Chest CT, axial plane, 120 kVp, kernel STANDARD. Slice 316/583 from the bottom of the scan; thickness 1.25 mm; image width 360 mm.
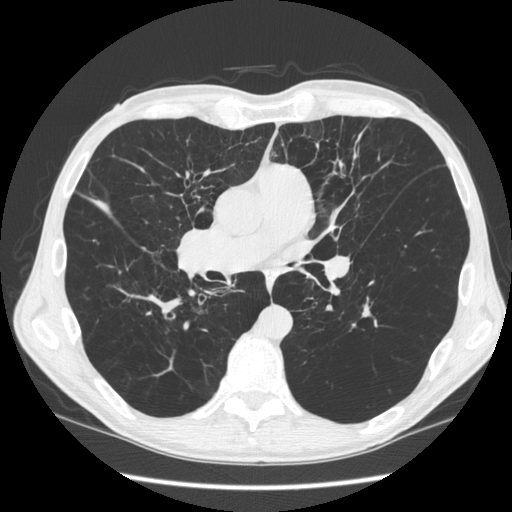
Pulmonary nodule at left=362, top=297, right=371, bottom=317 (box = the union of the readers' outlines on this slice), outlined by two of the four readers; median longest diameter on this slice 11.8 mm (readers' outlines 8.9–14.7 mm). Median ratings and the readers' spread, for the whole nodule: texture 5/5 (solid) from both readers; margin 2.5/5 at the median of two readers, spread 1/5 (indistinct) to 4/5; median sphericity 1.5/5 (readers ranged 1/5 (linear) to 2/5); calcification absent, both readers agreeing; internal structure soft tissue from both readers; subtlety 5/5, both readers agreeing; median malignancy likelihood 2.5/5 (readers ranged 2–3). Scale key (1–5): texture non-solid→solid, margin indistinct→circumscribed, sphericity linear→round, subtlety extremely subtle→obvious, malignancy likelihood highly unlikely→highly suspicious of cancer. Box edges are in pixels from the top-left corner of the image.